One axial slice (324 of 487, counting up from the lowest) of a chest CT acquired at 120 kVp with the STANDARD kernel; the image is 300 mm wide and the slice is 1.25 mm thick.
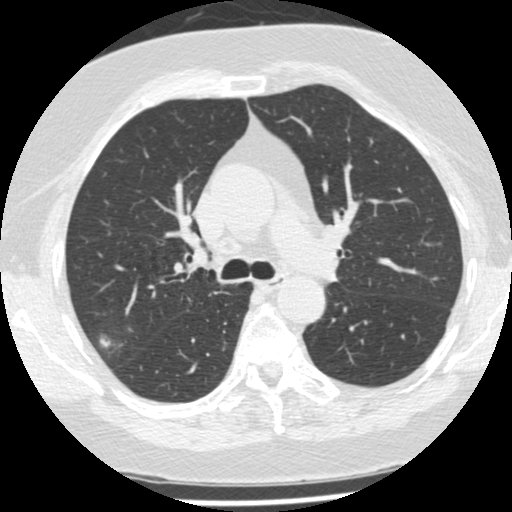
Pulmonary nodule at left=92, top=330, right=123, bottom=357 (box = the union of the readers' outlines on this slice), outlined by two of the four readers; median longest diameter on this slice 12.8 mm (readers' outlines 6.0–19.5 mm). Ratings, median across the readers with their spread, for the whole nodule: texture 3/5 (part-solid) from both readers; median margin 1.5/5 (readers ranged 1/5 (indistinct) to 2/5); sphericity 4/5, both readers agreeing; calcification absent from both readers; internal structure soft tissue, both readers agreeing; subtlety 4/5, both readers agreeing; malignancy likelihood 3.5/5 at the median of two readers, spread 3–4. Scale key (1–5): texture non-solid→solid, margin indistinct→circumscribed, sphericity linear→round, subtlety extremely subtle→obvious, malignancy likelihood highly unlikely→highly suspicious of cancer. Box edges are in pixels from the top-left corner of the image.